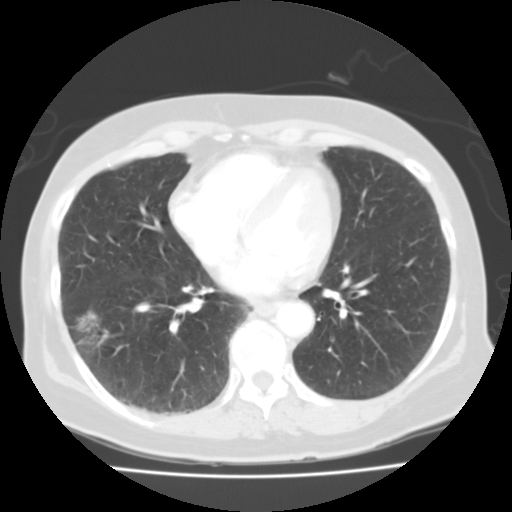
Axial chest CT slice 51 of 118 (counted from the lowest slice); 3.00 mm thick, image width 340 mm. Pulmonary nodule outlined by all four readers; box left=69, top=307, right=104, bottom=356 (the union of the readers' outlines on this slice); the four outlines give a longest diameter on this slice between 25.5 and 32.0 mm. Ratings across the readers, for the whole nodule: texture from 1/5 (non-solid) to 3/5 (part-solid) across the four readers; margin from 1/5 (indistinct) to 3/5 across the four readers; sphericity from 4/5 to 5/5 (round) across the four readers; calcification absent from all four readers; internal structure soft tissue, all four readers agreeing; subtlety 5/5 from all four readers; malignancy likelihood 2–5/5 (the readers disagree). Scale key (1–5): texture non-solid→solid, margin indistinct→circumscribed, sphericity linear→round, subtlety extremely subtle→obvious, malignancy likelihood highly unlikely→highly suspicious of cancer. Box edges are in pixels from the top-left corner of the image.
Acquired at 135 kVp and reconstructed with the FC01 kernel.